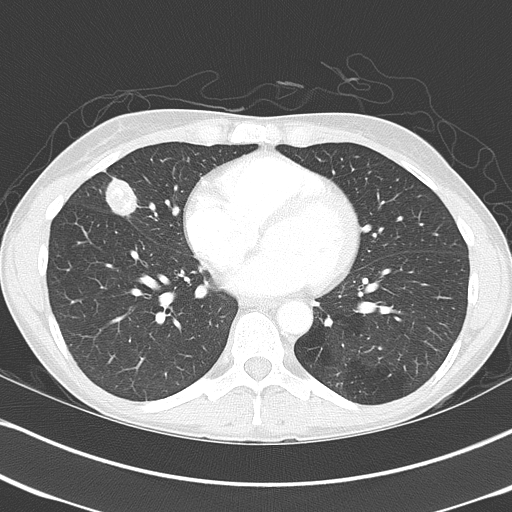
Axial chest CT slice 179 of 368 (counted from the lowest slice); tube voltage 120 kVp, convolution kernel B70f; slices 2.00 mm thick, image width 319 mm.
Pulmonary nodule outlined by all four readers; box left=104, top=173, right=138, bottom=219 (the union of the readers' outlines on this slice); median longest diameter on this slice 26.0 mm (readers' outlines 24.1–30.7 mm). Ratings, median across the readers with their spread, for the whole nodule: texture 5/5 (solid) from all four readers; margin 4/5 at the median of four readers, spread 2/5 to 5/5 (circumscribed); median sphericity 3/5 (ovoid) (readers ranged 2/5 to 3/5 (ovoid)); calcification split among the readers: laminated calcification (one), absent (one), popcorn calcification (one), non-central calcification (one); internal structure soft tissue, all four readers agreeing; subtlety 5/5 from all four readers; malignancy likelihood 3/5 at the median of four readers, spread 1–5. Scale key (1–5): texture non-solid→solid, margin indistinct→circumscribed, sphericity linear→round, subtlety extremely subtle→obvious, malignancy likelihood highly unlikely→highly suspicious of cancer. Box edges are in pixels from the top-left corner of the image.